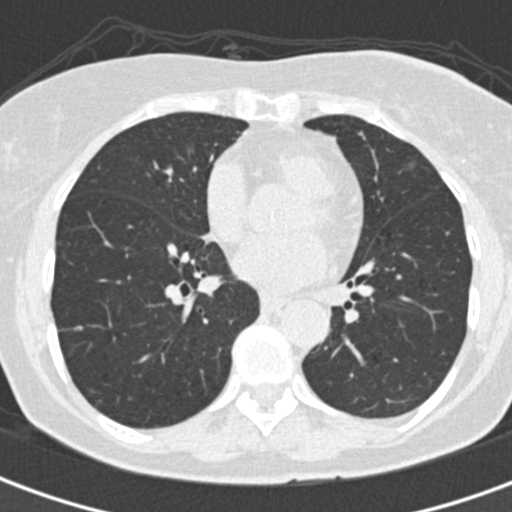
Slice 94/193 of a chest CT, counting up from the lowest; image width 280 mm, slice thickness 2.00 mm. Pulmonary nodule outlined by one of the four readers; box left=72, top=326, right=82, bottom=331 (that reader's outline on this slice); longest diameter on this slice 5.9 mm. That reader's ratings, for the whole nodule: texture 5/5 (solid); margin 5/5 (circumscribed); sphericity 2/5; calcification absent; internal structure soft tissue; subtlety 4/5; malignancy likelihood 3/5. Scale key (1–5): texture non-solid→solid, margin indistinct→circumscribed, sphericity linear→round, subtlety extremely subtle→obvious, malignancy likelihood highly unlikely→highly suspicious of cancer. Box edges are in pixels from the top-left corner of the image.
Acquired at 120 kVp and reconstructed with the B30f kernel.